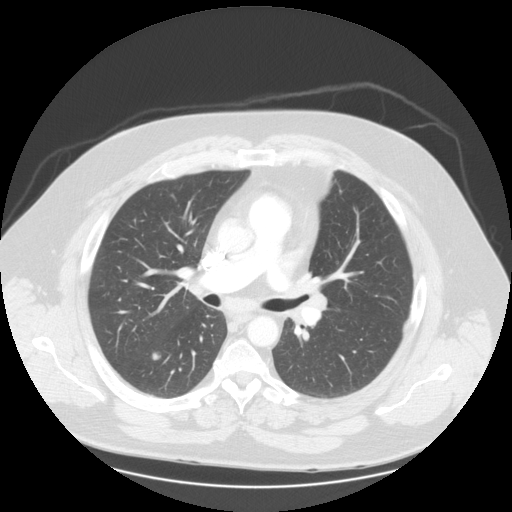
Axial chest CT slice 89 of 133 (counted from the lowest slice); tube voltage 120 kVp, convolution kernel STANDARD; slices 2.50 mm thick, image width 440 mm.
Pulmonary nodule outlined by all four readers; box left=152, top=351, right=161, bottom=361 (the union of the readers' outlines on this slice); longest diameter on this slice 8.5–9.3 mm across the four outlines. Ratings across the readers, for the whole nodule: texture from 4/5 to 5/5 (solid) across the four readers; margin from 4/5 to 5/5 (circumscribed) across the four readers; sphericity from 3/5 (ovoid) to 5/5 (round) across the four readers; calcification absent, all four readers agreeing; internal structure soft tissue from all four readers; subtlety from 3/5 to 5/5 across the four readers; malignancy likelihood 2–4/5 (the readers disagree). Scale key (1–5): texture non-solid→solid, margin indistinct→circumscribed, sphericity linear→round, subtlety extremely subtle→obvious, malignancy likelihood highly unlikely→highly suspicious of cancer. Box edges are in pixels from the top-left corner of the image.